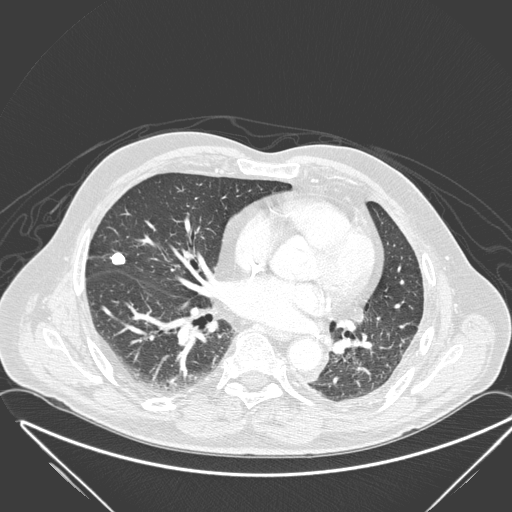
Axial slice 104 of 280 of a chest CT (slice 1 is the lowest), reconstructed with the D kernel at 120 kVp; 1.00 mm slice thickness and 425 mm image width.
Pulmonary nodule, outlined by all four readers. Box on this slice left=110, top=251, right=126, bottom=265, the union of the readers' outlines on this slice; longest diameter on this slice 12.9–14.5 mm across the four outlines. The readers' ratings, as ranges where they differ, for the whole nodule: texture 5/5 (solid), all four readers agreeing; margin from 4/5 to 5/5 (circumscribed) across the four readers; sphericity from 3/5 (ovoid) to 5/5 (round) across the four readers; calcification split among the readers: absent (two), solid calcification (two); internal structure soft tissue, all four readers agreeing; subtlety 5/5 from all four readers; malignancy likelihood 1–5/5 (the readers disagree). Scale key (1–5): texture non-solid→solid, margin indistinct→circumscribed, sphericity linear→round, subtlety extremely subtle→obvious, malignancy likelihood highly unlikely→highly suspicious of cancer. Box edges are in pixels from the top-left corner of the image.